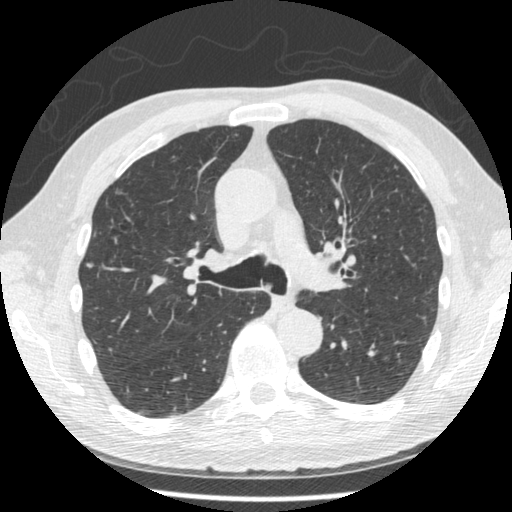
This is axial slice 306 of 481 (slice 1 is the lowest) of a chest CT; the image is 340 mm wide and the slice is 1.25 mm thick. Pulmonary nodule, outlined by one of the four readers. Box on this slice left=85, top=262, right=93, bottom=268, that reader's outline on this slice; longest diameter on this slice 5.9 mm. That reader's ratings, for the whole nodule: texture 4/5; margin 5/5 (circumscribed); sphericity 4/5; calcification absent; internal structure soft tissue; subtlety 4/5; malignancy likelihood 4/5. Scale key (1–5): texture non-solid→solid, margin indistinct→circumscribed, sphericity linear→round, subtlety extremely subtle→obvious, malignancy likelihood highly unlikely→highly suspicious of cancer. Box edges are in pixels from the top-left corner of the image.
Tube voltage 120 kVp; convolution kernel STANDARD.